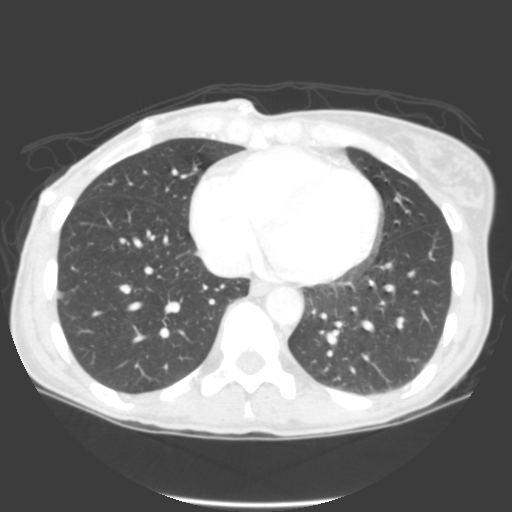
Axial chest CT slice 97 of 325 (counted from the lowest slice); tube voltage 120 kVp, convolution kernel B; slices 2.00 mm thick, image width 313 mm.
Pulmonary nodule outlined by all four readers; box left=56, top=290, right=64, bottom=300 (the union of the readers' outlines on this slice); longest diameter on this slice 6.1 mm on average over the four outlines (5.2–6.6 mm). The readers' prevailing ratings and who disagreed, for the whole nodule: texture 5/5 (solid) by three of four readers; the rest gave 4/5 (one); margin 4/5 by two of four readers; the rest gave 3/5 (one), 5/5 (circumscribed) (one); most readers (three of four) put sphericity at 4/5, others 3/5 (ovoid) (one); calcification absent from all four readers; internal structure soft tissue from all four readers; most readers (three of four) put subtlety at 5/5, others 4/5 (one); malignancy likelihood 2/5 by two of four readers; the rest gave 3/5 (one), 4/5 (one). Scale key (1–5): texture non-solid→solid, margin indistinct→circumscribed, sphericity linear→round, subtlety extremely subtle→obvious, malignancy likelihood highly unlikely→highly suspicious of cancer. Box edges are in pixels from the top-left corner of the image.